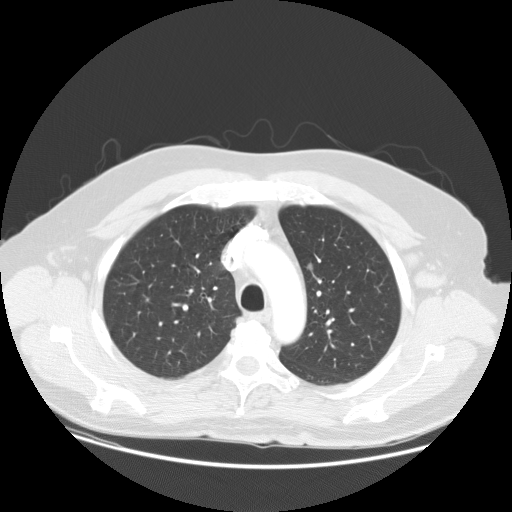
Axial chest CT slice 82 of 115 (counted from the lowest slice); tube voltage 120 kVp, convolution kernel STANDARD; slices 2.50 mm thick, image width 420 mm.
Pulmonary nodule at left=307, top=263, right=314, bottom=271 (box = the union of the readers' outlines on this slice), outlined by all four readers; median longest diameter on this slice 6.4 mm (readers' outlines 5.9–6.8 mm). Median ratings and the readers' spread, for the whole nodule: texture 5/5 (solid), all four readers agreeing; median margin 4.5/5 (readers ranged 4/5 to 5/5 (circumscribed)); sphericity 4/5 at the median of four readers, spread 3/5 (ovoid) to 4/5; calcification absent from all four readers; internal structure soft tissue from all four readers; subtlety 3/5 at the median of four readers, spread 3–4; median malignancy likelihood 3/5 (readers ranged 2–3). Scale key (1–5): texture non-solid→solid, margin indistinct→circumscribed, sphericity linear→round, subtlety extremely subtle→obvious, malignancy likelihood highly unlikely→highly suspicious of cancer. Box edges are in pixels from the top-left corner of the image.